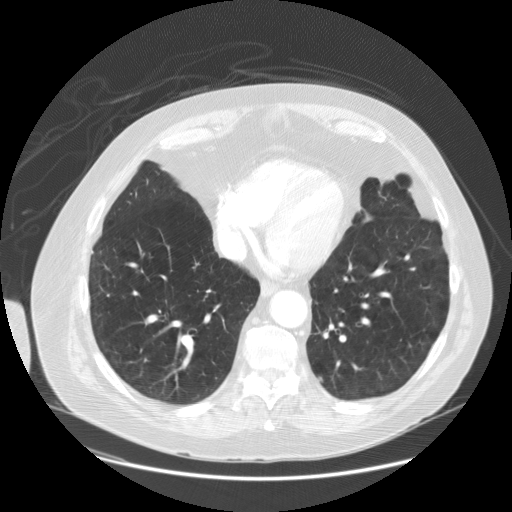
One axial slice (56 of 149, counting up from the lowest) of a chest CT acquired at 120 kVp with the STANDARD kernel; the image is 420 mm wide and the slice is 2.50 mm thick.
Pulmonary nodule outlined by one of the four readers; box left=319, top=377, right=323, bottom=382 (that reader's outline on this slice); longest diameter on this slice 5.3 mm. Ratings by that reader, for the whole nodule: texture 4/5; margin 4/5; sphericity 1/5 (linear); calcification absent; internal structure soft tissue; subtlety 1/5; malignancy likelihood 3/5. Scale key (1–5): texture non-solid→solid, margin indistinct→circumscribed, sphericity linear→round, subtlety extremely subtle→obvious, malignancy likelihood highly unlikely→highly suspicious of cancer. Box edges are in pixels from the top-left corner of the image.